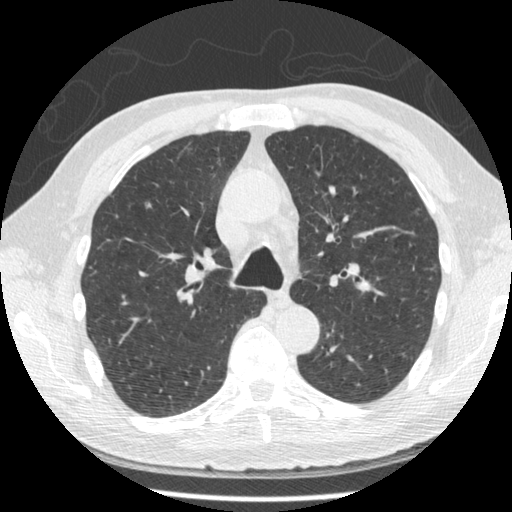
Axial chest CT slice 318 of 481 (counted from the lowest slice); tube voltage 120 kVp, convolution kernel STANDARD; slices 1.25 mm thick, image width 340 mm.
Pulmonary nodule, outlined by two of the four readers. Box on this slice left=144, top=200, right=154, bottom=211, the union of the readers' outlines on this slice; the two outlines give a longest diameter on this slice between 5.7 and 9.0 mm. Ratings across the readers, for the whole nodule: texture from 3/5 (part-solid) to 5/5 (solid) across the two readers; margin from 1/5 (indistinct) to 4/5 across the two readers; sphericity 2/5, both readers agreeing; calcification absent from both readers; internal structure soft tissue from both readers; subtlety from 2/5 to 4/5 across the two readers; malignancy likelihood rated between 1 and 4 out of 5 by the two readers. Scale key (1–5): texture non-solid→solid, margin indistinct→circumscribed, sphericity linear→round, subtlety extremely subtle→obvious, malignancy likelihood highly unlikely→highly suspicious of cancer. Box edges are in pixels from the top-left corner of the image.